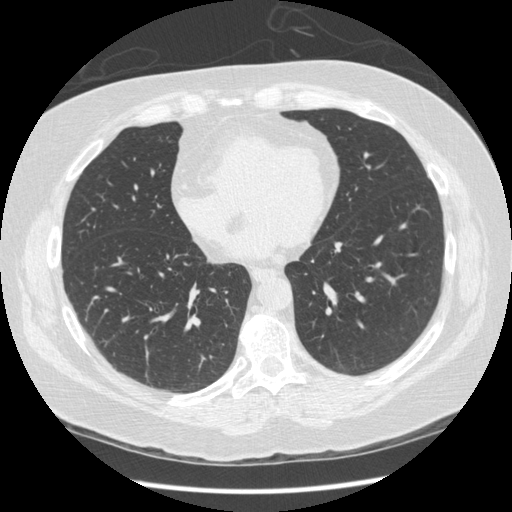
Axial slice 162 of 436 of a chest CT (slice 1 is the lowest), reconstructed with the STANDARD kernel at 120 kVp; 1.25 mm slice thickness and 360 mm image width.
Pulmonary nodule at left=98, top=174, right=103, bottom=180 (box = the one reader's outline on this slice), outlined by all four readers, one of them on this slice; longest diameter on this slice 5.0 mm. Ratings across the readers, for the whole nodule: texture 5/5 (solid) from all four readers; margin from 4/5 to 5/5 (circumscribed) across the four readers; sphericity from 3/5 (ovoid) to 5/5 (round) across the four readers; calcification absent, all four readers agreeing; internal structure soft tissue from all four readers; subtlety from 3/5 to 5/5 across the four readers; malignancy likelihood from 2/5 to 4/5 across the four readers. Scale key (1–5): texture non-solid→solid, margin indistinct→circumscribed, sphericity linear→round, subtlety extremely subtle→obvious, malignancy likelihood highly unlikely→highly suspicious of cancer. Box edges are in pixels from the top-left corner of the image.